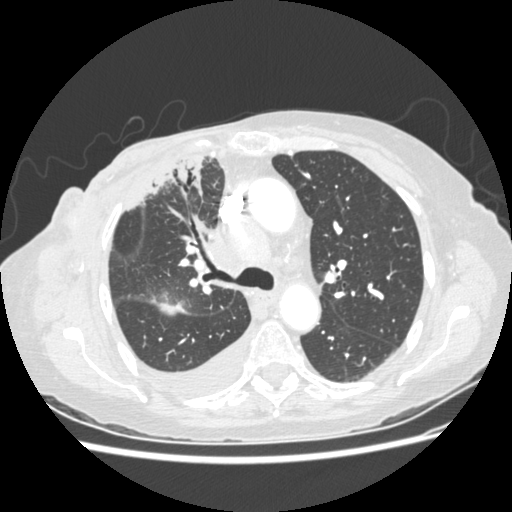
Axial chest CT slice 177 of 238 (counted from the lowest slice); 1.25 mm thick, image width 340 mm. Pulmonary nodule at left=158, top=302, right=184, bottom=315 (box = the union of the readers' outlines on this slice), outlined by two of the four readers; median longest diameter on this slice 17.3 mm (readers' outlines 17.0–17.6 mm). Ratings, median across the readers with their spread, for the whole nodule: texture 5/5 (solid) from both readers; median margin 4.5/5 (readers ranged 4/5 to 5/5 (circumscribed)); sphericity 4/5 from both readers; calcification absent, both readers agreeing; internal structure soft tissue, both readers agreeing; subtlety 5/5, both readers agreeing; median malignancy likelihood 4/5 (readers ranged 3–5). Scale key (1–5): texture non-solid→solid, margin indistinct→circumscribed, sphericity linear→round, subtlety extremely subtle→obvious, malignancy likelihood highly unlikely→highly suspicious of cancer. Box edges are in pixels from the top-left corner of the image.
Scan settings: 120 kVp, STANDARD reconstruction kernel.